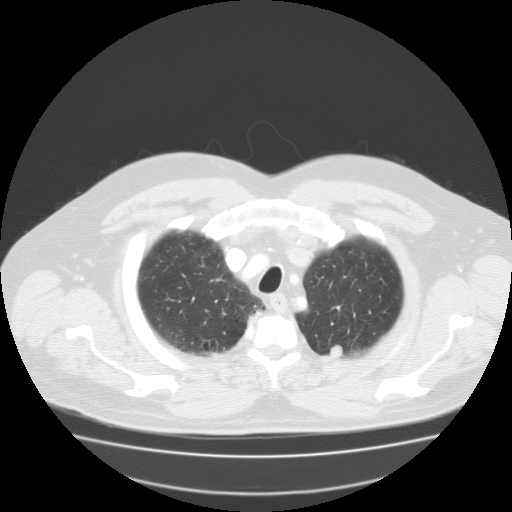
Axial chest CT slice 104 of 124 (counted from the lowest slice); tube voltage 135 kVp, convolution kernel FC01; slices 3.00 mm thick, image width 437 mm.
Pulmonary nodule at left=328, top=344, right=344, bottom=360 (box = the union of the readers' outlines on this slice), outlined by all four readers, three of them on this slice; longest diameter on this slice 13.3–14.6 mm across the three outlines. The readers' ratings, as ranges where they differ, for the whole nodule: texture 5/5 (solid) from all four readers; margin from 4/5 to 5/5 (circumscribed) across the four readers; sphericity from 3/5 (ovoid) to 5/5 (round) across the four readers; calcification absent from all four readers; internal structure soft tissue, all four readers agreeing; subtlety 4–5/5 (the readers disagree); malignancy likelihood from 3/5 to 4/5 across the four readers. Scale key (1–5): texture non-solid→solid, margin indistinct→circumscribed, sphericity linear→round, subtlety extremely subtle→obvious, malignancy likelihood highly unlikely→highly suspicious of cancer. Box edges are in pixels from the top-left corner of the image.